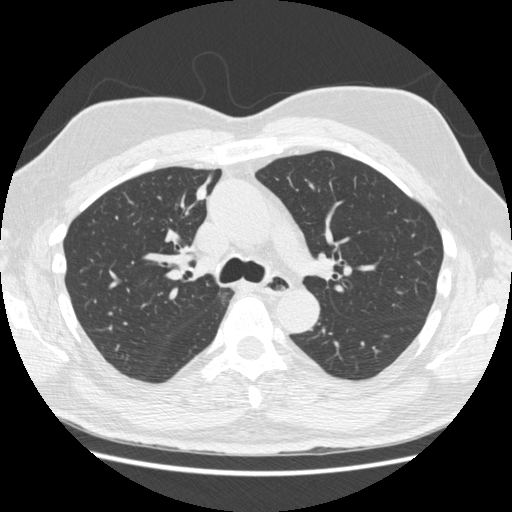
Slice 341/557 of a chest CT, counting up from the lowest; image width 360 mm, slice thickness 1.25 mm. Pulmonary nodule outlined by all four readers; box left=195, top=183, right=208, bottom=201 (the union of the readers' outlines on this slice); the four outlines give a longest diameter on this slice between 11.0 and 13.8 mm. Ratings across the readers, for the whole nodule: texture 5/5 (solid), all four readers agreeing; margin from 4/5 to 5/5 (circumscribed) across the four readers; sphericity 3/5 (ovoid), all four readers agreeing; calcification absent, all four readers agreeing; internal structure soft tissue from all four readers; subtlety from 3/5 to 5/5 across the four readers; malignancy likelihood 1–4/5 (the readers disagree). Scale key (1–5): texture non-solid→solid, margin indistinct→circumscribed, sphericity linear→round, subtlety extremely subtle→obvious, malignancy likelihood highly unlikely→highly suspicious of cancer. Box edges are in pixels from the top-left corner of the image.
Acquired at 120 kVp and reconstructed with the STANDARD kernel.